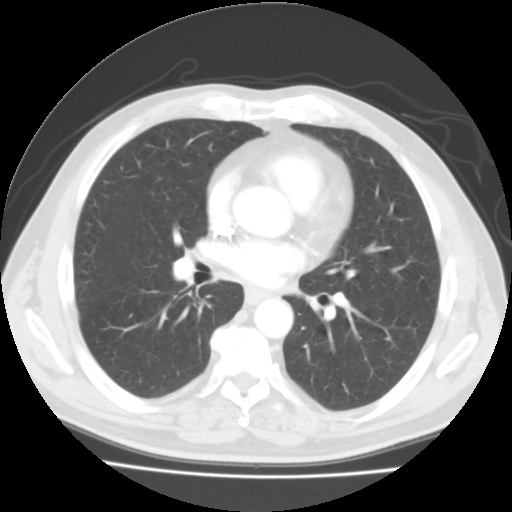
Axial slice 62 of 114 of a chest CT (slice 1 is the lowest), reconstructed with the FC01 kernel at 135 kVp; 3.00 mm slice thickness and 364 mm image width.
No nodule 3 mm or larger was outlined here by any reader.